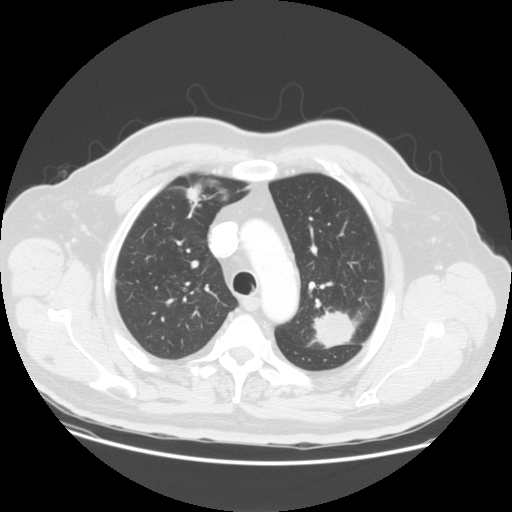
Axial chest CT slice 116 of 149 (counted from the lowest slice); 2.50 mm thick, image width 400 mm. Two pulmonary nodules on this slice, listed from the image's left to its right. (1) Pulmonary nodule at left=168, top=179, right=202, bottom=218 (box = the union of the readers' outlines on this slice), outlined by all four readers; longest diameter on this slice 23.8 mm on average over the four outlines (17.8–28.9 mm). The readers' prevailing ratings and who disagreed, for the whole nodule: texture 5/5 (solid) by two of four readers; the rest gave 1/5 (non-solid) (one), 4/5 (one); margin 4/5, all four readers agreeing; sphericity 3/5 (ovoid) by three of four readers; the rest gave 5/5 (round) (one); calcification absent from all four readers; internal structure soft tissue, all four readers agreeing; subtlety 5/5 from all four readers; malignancy likelihood 5/5 by three of four readers; the rest gave 4/5 (one). (2) Pulmonary nodule, outlined by three of the four readers. Box on this slice left=310, top=311, right=358, bottom=348, the union of the readers' outlines on this slice; the three outlines give a longest diameter on this slice between 32.7 and 41.3 mm. The readers' ratings, as ranges where they differ, for the whole nodule: texture 5/5 (solid) from all three readers; margin from 4/5 to 5/5 (circumscribed) across the three readers; sphericity from 4/5 to 5/5 (round) across the three readers; calcification absent, all three readers agreeing; internal structure soft tissue from all three readers; subtlety 5/5, all three readers agreeing; malignancy likelihood 4–5/5 (the readers disagree). Scale key (1–5): texture non-solid→solid, margin indistinct→circumscribed, sphericity linear→round, subtlety extremely subtle→obvious, malignancy likelihood highly unlikely→highly suspicious of cancer. Box edges are in pixels from the top-left corner of the image.
Scan settings: 120 kVp, STANDARD reconstruction kernel.